Axial chest CT slice 50 of 119 (counted from the lowest slice); tube voltage 120 kVp, convolution kernel LUNG; slices 2.50 mm thick, image width 380 mm.
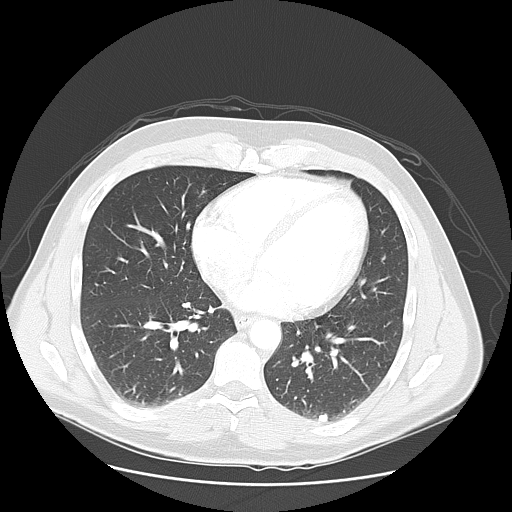
Pulmonary nodule outlined by all four readers; box left=318, top=413, right=328, bottom=422 (the union of the readers' outlines on this slice); median longest diameter on this slice 7.1 mm (readers' outlines 6.4–8.0 mm). Ratings, median across the readers with their spread, for the whole nodule: texture 5/5 (solid), all four readers agreeing; margin 5/5 (circumscribed) at the median of four readers, spread 4/5 to 5/5 (circumscribed); median sphericity 3.5/5 (readers ranged 3/5 (ovoid) to 5/5 (round)); calcification: solid calcification (three), absent (one); internal structure soft tissue from all four readers; subtlety 5/5 at the median of four readers, spread 3–5; median malignancy likelihood 1/5 (readers ranged 1–3). Scale key (1–5): texture non-solid→solid, margin indistinct→circumscribed, sphericity linear→round, subtlety extremely subtle→obvious, malignancy likelihood highly unlikely→highly suspicious of cancer. Box edges are in pixels from the top-left corner of the image.